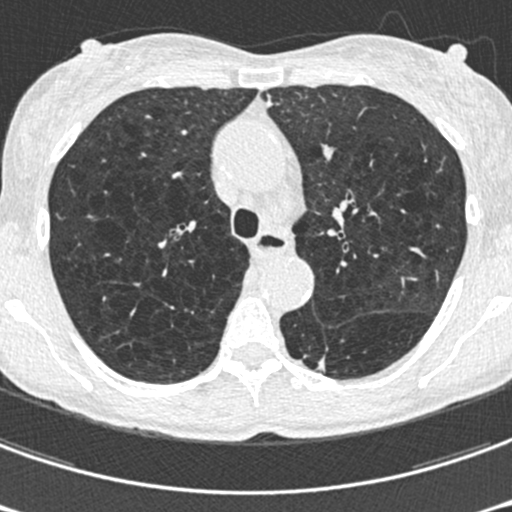
Slice 433/633 of a chest CT, counting up from the lowest; image width 277 mm, slice thickness 0.60 mm. Pulmonary nodule at left=316, top=356, right=325, bottom=372 (box = that reader's outline on this slice), outlined by one of the four readers; longest diameter on this slice 9.1 mm. Ratings by that reader, for the whole nodule: texture 5/5 (solid); margin 1/5 (indistinct); sphericity 2/5; calcification absent; internal structure soft tissue; subtlety 4/5; malignancy likelihood 3/5. Scale key (1–5): texture non-solid→solid, margin indistinct→circumscribed, sphericity linear→round, subtlety extremely subtle→obvious, malignancy likelihood highly unlikely→highly suspicious of cancer. Box edges are in pixels from the top-left corner of the image.
Tube voltage 120 kVp; convolution kernel B30f.